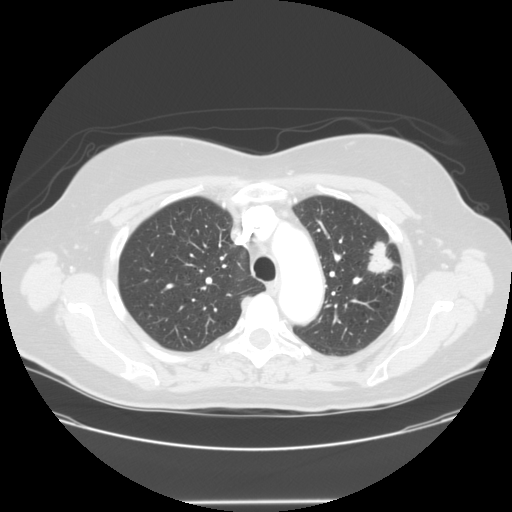
Chest CT, axial plane, 120 kVp, kernel STANDARD. Slice 105/138 from the bottom of the scan; thickness 2.50 mm; image width 400 mm.
Pulmonary nodule at left=367, top=239, right=396, bottom=275 (box = the union of the readers' outlines on this slice), outlined by all four readers; median longest diameter on this slice 26.0 mm (readers' outlines 25.6–28.5 mm). Ratings, median across the readers with their spread, for the whole nodule: texture 5/5 (solid) at the median of four readers, spread 4/5 to 5/5 (solid); median margin 3.5/5 (readers ranged 3/5 to 4/5); median sphericity 3/5 (ovoid) (readers ranged 3/5 (ovoid) to 5/5 (round)); calcification absent, all four readers agreeing; internal structure soft tissue, all four readers agreeing; subtlety 5/5 from all four readers; median malignancy likelihood 5/5 (readers ranged 4–5). Scale key (1–5): texture non-solid→solid, margin indistinct→circumscribed, sphericity linear→round, subtlety extremely subtle→obvious, malignancy likelihood highly unlikely→highly suspicious of cancer. Box edges are in pixels from the top-left corner of the image.